One axial slice (261 of 536, counting up from the lowest) of a chest CT acquired at 120 kVp with the B30f kernel; the image is 336 mm wide and the slice is 0.75 mm thick.
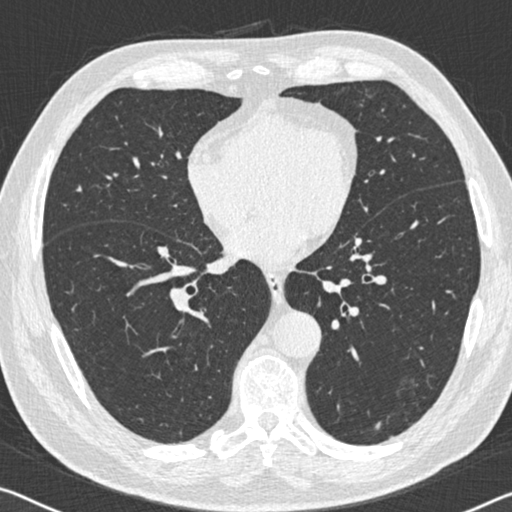
Pulmonary nodule at left=374, top=421, right=382, bottom=431 (box = the union of the readers' outlines on this slice), outlined by three of the four readers; longest diameter on this slice 3.7–7.1 mm across the three outlines. The readers' ratings, as ranges where they differ, for the whole nodule: texture 5/5 (solid) from all three readers; margin from 2/5 to 3/5 across the three readers; sphericity from 1/5 (linear) to 3/5 (ovoid) across the three readers; calcification absent from all three readers; internal structure soft tissue, all three readers agreeing; subtlety 2–5/5 (the readers disagree); malignancy likelihood 1–3/5 (the readers disagree). Scale key (1–5): texture non-solid→solid, margin indistinct→circumscribed, sphericity linear→round, subtlety extremely subtle→obvious, malignancy likelihood highly unlikely→highly suspicious of cancer. Box edges are in pixels from the top-left corner of the image.